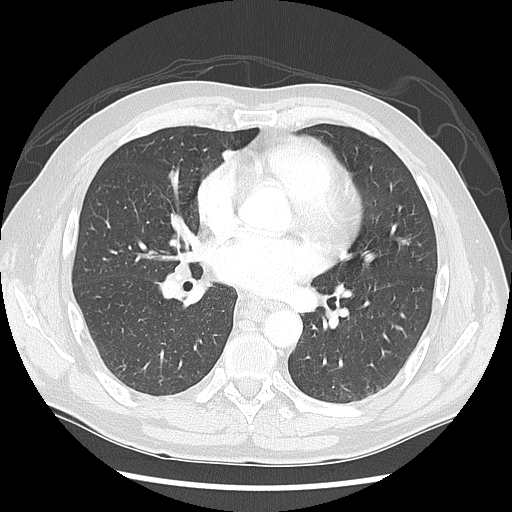
Axial chest CT slice 75 of 139 (counted from the lowest slice); tube voltage 120 kVp, convolution kernel LUNG; slices 2.50 mm thick, image width 360 mm.
Pulmonary nodule outlined by all four readers; box left=222, top=149, right=237, bottom=160 (the union of the readers' outlines on this slice); longest diameter on this slice 9.5 mm on average over the four outlines (8.9–10.6 mm). The readers' prevailing ratings and who disagreed, for the whole nodule: texture 5/5 (solid), all four readers agreeing; margin split among the readers: 4/5 (two), 5/5 (circumscribed) (two); sphericity split among the readers: 4/5 (two), 5/5 (round) (two); calcification absent by three of four readers, solid calcification (one); internal structure soft tissue, all four readers agreeing; subtlety 5/5 by two of four readers; the rest gave 3/5 (one), 4/5 (one); malignancy likelihood 3/5 by two of four readers; the rest gave 1/5 (one), 2/5 (one). Scale key (1–5): texture non-solid→solid, margin indistinct→circumscribed, sphericity linear→round, subtlety extremely subtle→obvious, malignancy likelihood highly unlikely→highly suspicious of cancer. Box edges are in pixels from the top-left corner of the image.